Axial chest CT slice 97 of 116 (counted from the lowest slice); tube voltage 130 kVp, convolution kernel B31s; slices 3.00 mm thick, image width 342 mm.
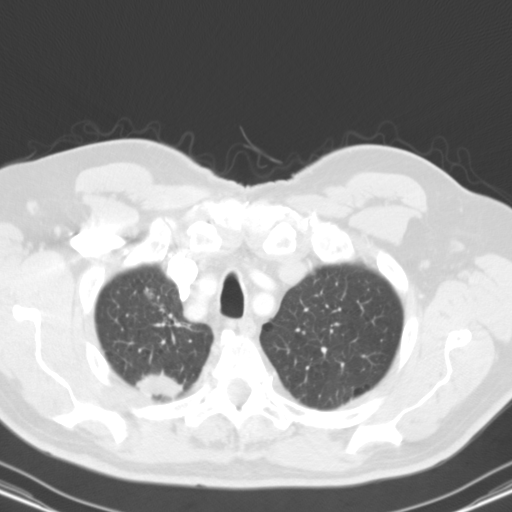
Pulmonary nodule, outlined by three of the four readers. Box on this slice left=135, top=370, right=184, bottom=401, the union of the readers' outlines on this slice; median longest diameter on this slice 31.1 mm (readers' outlines 30.2–33.3 mm). Ratings, median across the readers with their spread, for the whole nodule: texture 5/5 (solid), all three readers agreeing; margin 4/5, all three readers agreeing; sphericity 3/5 (ovoid) at the median of three readers, spread 2/5 to 4/5; calcification absent, all three readers agreeing; internal structure soft tissue, all three readers agreeing; subtlety 5/5 from all three readers; malignancy likelihood 5/5 from all three readers. Scale key (1–5): texture non-solid→solid, margin indistinct→circumscribed, sphericity linear→round, subtlety extremely subtle→obvious, malignancy likelihood highly unlikely→highly suspicious of cancer. Box edges are in pixels from the top-left corner of the image.